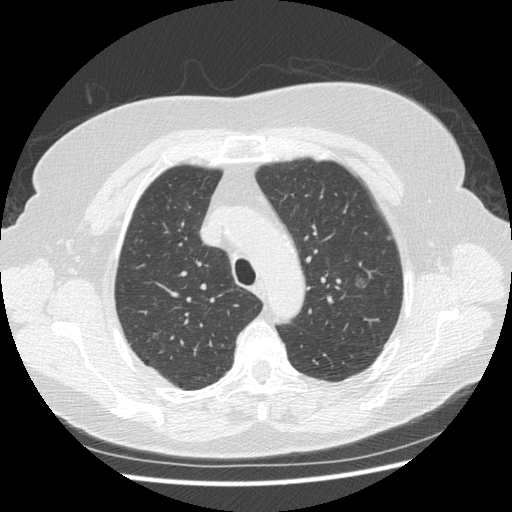
Axial slice 325 of 413 of a chest CT (slice 1 is the lowest), reconstructed with the STANDARD kernel at 120 kVp; 1.25 mm slice thickness and 360 mm image width.
Pulmonary nodule at left=355, top=276, right=367, bottom=289 (box = the union of the readers' outlines on this slice), outlined by two of the four readers; longest diameter on this slice 9.8 mm across the two outlines. The readers' ratings, as ranges where they differ, for the whole nodule: texture 1/5 (non-solid) from both readers; margin from 1/5 (indistinct) to 3/5 across the two readers; sphericity from 4/5 to 5/5 (round) across the two readers; calcification absent, both readers agreeing; internal structure soft tissue from both readers; subtlety rated between 1 and 4 out of 5 by the two readers; malignancy likelihood from 3/5 to 4/5 across the two readers. Scale key (1–5): texture non-solid→solid, margin indistinct→circumscribed, sphericity linear→round, subtlety extremely subtle→obvious, malignancy likelihood highly unlikely→highly suspicious of cancer. Box edges are in pixels from the top-left corner of the image.